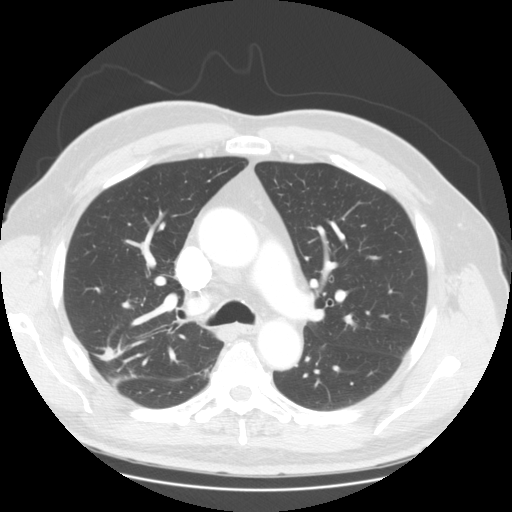
Chest CT, axial plane, 120 kVp, kernel STANDARD. Slice 101/145 from the bottom of the scan; thickness 2.50 mm; image width 400 mm.
Pulmonary nodule, outlined by three of the four readers, two of them on this slice. Box on this slice left=99, top=348, right=115, bottom=360, the union of the readers' outlines on this slice; the two outlines give a longest diameter on this slice between 11.7 and 13.4 mm. Ratings across the readers, for the whole nodule: texture from 4/5 to 5/5 (solid) across the three readers; margin from 2/5 to 4/5 across the three readers; sphericity from 2/5 to 5/5 (round) across the three readers; calcification absent, all three readers agreeing; internal structure soft tissue, all three readers agreeing; subtlety 5/5 from all three readers; malignancy likelihood rated between 3 and 5 out of 5 by the three readers. Scale key (1–5): texture non-solid→solid, margin indistinct→circumscribed, sphericity linear→round, subtlety extremely subtle→obvious, malignancy likelihood highly unlikely→highly suspicious of cancer. Box edges are in pixels from the top-left corner of the image.